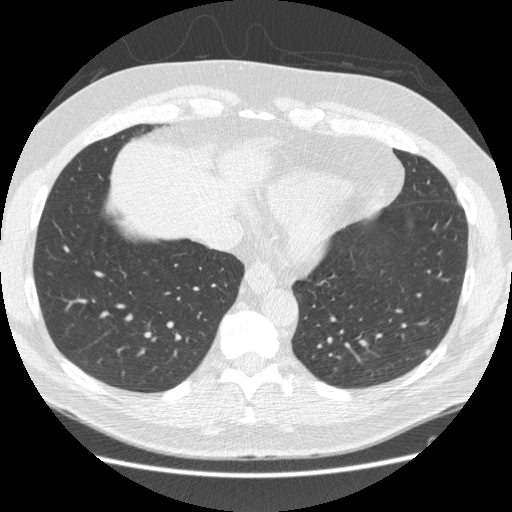
Slice 186/538 of a chest CT, counting up from the lowest; image width 380 mm, slice thickness 1.25 mm. Pulmonary nodule at left=424, top=350, right=431, bottom=357 (box = the union of the readers' outlines on this slice), outlined by three of the four readers; median longest diameter on this slice 4.3 mm (readers' outlines 2.1–6.3 mm). Median ratings and the readers' spread, for the whole nodule: median texture 5/5 (solid) (readers ranged 4/5 to 5/5 (solid)); margin 4/5 at the median of three readers, spread 1/5 (indistinct) to 5/5 (circumscribed); sphericity 4/5 at the median of three readers, spread 3/5 (ovoid) to 5/5 (round); calcification absent, all three readers agreeing; internal structure soft tissue from all three readers; median subtlety 3/5 (readers ranged 2–5); malignancy likelihood 3/5 at the median of three readers, spread 2–4. Scale key (1–5): texture non-solid→solid, margin indistinct→circumscribed, sphericity linear→round, subtlety extremely subtle→obvious, malignancy likelihood highly unlikely→highly suspicious of cancer. Box edges are in pixels from the top-left corner of the image.
Tube voltage 120 kVp; convolution kernel STANDARD.